Axial slice 85 of 214 of a chest CT (slice 1 is the lowest), reconstructed with the STANDARD kernel at 120 kVp; 1.25 mm slice thickness and 360 mm image width.
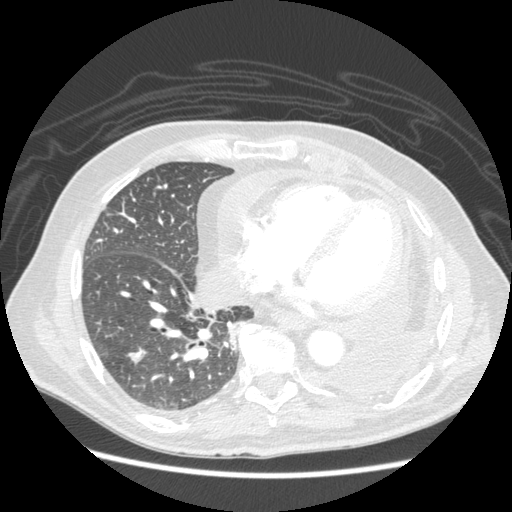
Pulmonary nodule, outlined by two of the four readers. Box on this slice left=126, top=349, right=146, bottom=365, the union of the readers' outlines on this slice; longest diameter on this slice 12.3–12.7 mm across the two outlines. The readers' ratings, as ranges where they differ, for the whole nodule: texture from 4/5 to 5/5 (solid) across the two readers; margin 4/5 from both readers; sphericity from 4/5 to 5/5 (round) across the two readers; calcification absent, both readers agreeing; internal structure soft tissue from both readers; subtlety 5/5 from both readers; malignancy likelihood 3–4/5 (the readers disagree). Scale key (1–5): texture non-solid→solid, margin indistinct→circumscribed, sphericity linear→round, subtlety extremely subtle→obvious, malignancy likelihood highly unlikely→highly suspicious of cancer. Box edges are in pixels from the top-left corner of the image.